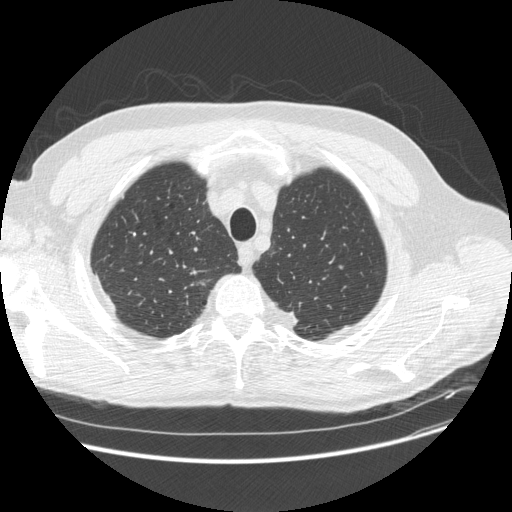
Chest CT, axial plane, 120 kVp, kernel STANDARD. Slice 450/513 from the bottom of the scan; thickness 1.25 mm; image width 380 mm.
Pulmonary nodule, outlined by all four readers, one of them on this slice. Box on this slice left=199, top=280, right=206, bottom=284, the one reader's outline on this slice; longest diameter on this slice 5.2 mm. Median ratings and the readers' spread, for the whole nodule: median texture 4.5/5 (readers ranged 4/5 to 5/5 (solid)); median margin 4/5 (readers ranged 2/5 to 5/5 (circumscribed)); sphericity 3.5/5 at the median of four readers, spread 2/5 to 5/5 (round); calcification absent, all four readers agreeing; internal structure soft tissue, all four readers agreeing; median subtlety 4.5/5 (readers ranged 3–5); malignancy likelihood 4.5/5 at the median of four readers, spread 4–5. Scale key (1–5): texture non-solid→solid, margin indistinct→circumscribed, sphericity linear→round, subtlety extremely subtle→obvious, malignancy likelihood highly unlikely→highly suspicious of cancer. Box edges are in pixels from the top-left corner of the image.